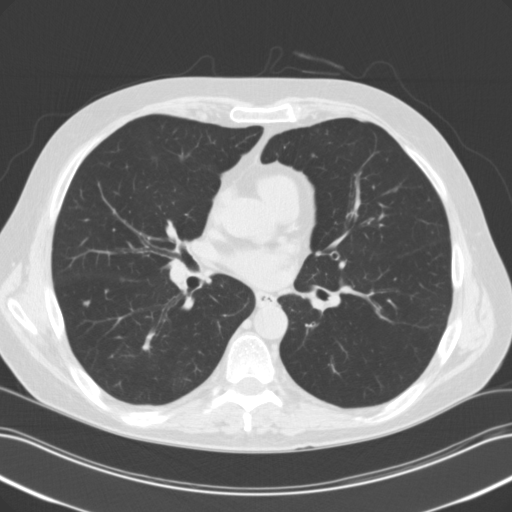
One axial slice (61 of 118, counting up from the lowest) of a chest CT acquired at 120 kVp with the B31f kernel; the image is 362 mm wide and the slice is 3.00 mm thick.
Pulmonary nodule outlined by two of the four readers; box left=83, top=300, right=90, bottom=307 (the union of the readers' outlines on this slice); longest diameter on this slice 5.1–6.1 mm across the two outlines. The readers' ratings, as ranges where they differ, for the whole nodule: texture from 3/5 (part-solid) to 5/5 (solid) across the two readers; margin from 3/5 to 4/5 across the two readers; sphericity 3/5 (ovoid) from both readers; calcification absent from both readers; internal structure soft tissue, both readers agreeing; subtlety rated between 3 and 4 out of 5 by the two readers; malignancy likelihood from 2/5 to 3/5 across the two readers. Scale key (1–5): texture non-solid→solid, margin indistinct→circumscribed, sphericity linear→round, subtlety extremely subtle→obvious, malignancy likelihood highly unlikely→highly suspicious of cancer. Box edges are in pixels from the top-left corner of the image.